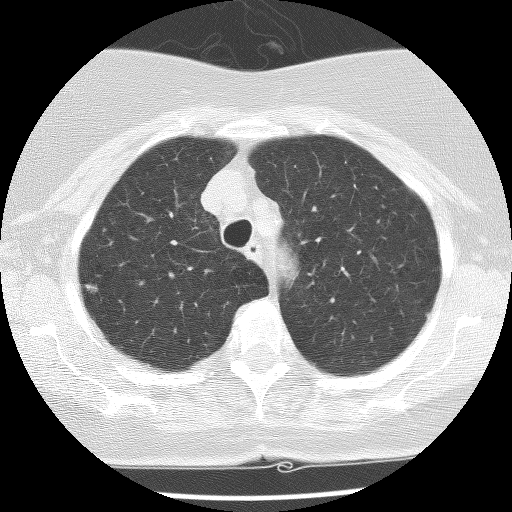
One axial slice (83 of 103, counting up from the lowest) of a chest CT acquired at 140 kVp with the BONE kernel; the image is 289 mm wide and the slice is 2.50 mm thick.
Pulmonary nodule outlined by two of the four readers; box left=83, top=284, right=97, bottom=292 (the union of the readers' outlines on this slice); median longest diameter on this slice 8.0 mm (readers' outlines 7.1–8.8 mm). Median ratings and the readers' spread, for the whole nodule: texture 2/5 at the median of two readers, spread 1/5 (non-solid) to 3/5 (part-solid); margin 2/5 from both readers; sphericity 3/5 (ovoid), both readers agreeing; calcification absent from both readers; internal structure soft tissue from both readers; subtlety 2.5/5 at the median of two readers, spread 2–3; median malignancy likelihood 2/5 (readers ranged 1–3). Scale key (1–5): texture non-solid→solid, margin indistinct→circumscribed, sphericity linear→round, subtlety extremely subtle→obvious, malignancy likelihood highly unlikely→highly suspicious of cancer. Box edges are in pixels from the top-left corner of the image.